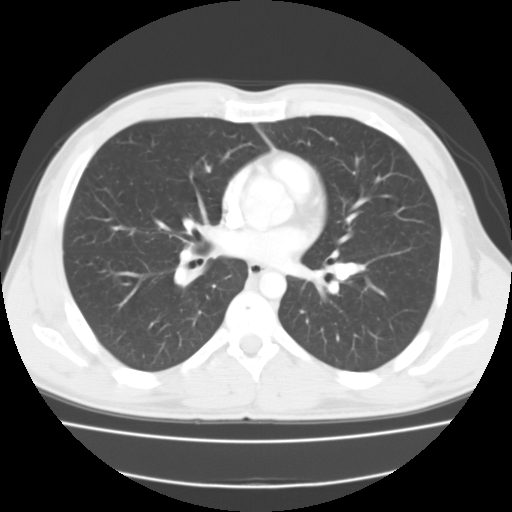
One axial slice (66 of 116, counting up from the lowest) of a chest CT acquired at 135 kVp with the FC01 kernel; the image is 359 mm wide and the slice is 3.00 mm thick.
None of the four readers outlined a nodule of 3 mm or more on this slice.